Axial chest CT slice 158 of 244 (counted from the lowest slice); tube voltage 120 kVp, convolution kernel BONE; slices 1.25 mm thick, image width 373 mm.
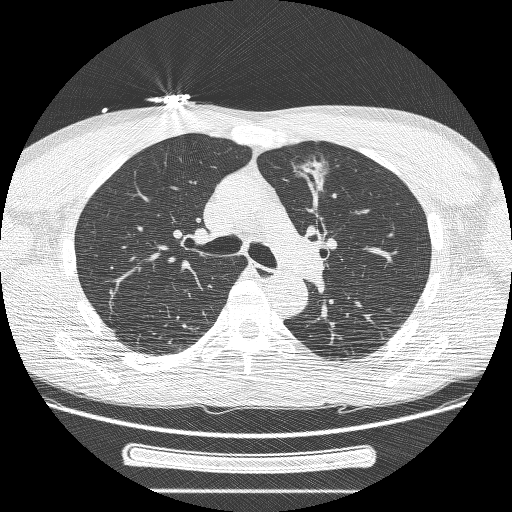
Pulmonary nodule, outlined by three of the four readers. Box on this slice left=291, top=155, right=328, bottom=195, the union of the readers' outlines on this slice; longest diameter on this slice 26.8 mm on average over the three outlines (19.9–33.0 mm). Ratings, by the readers' most common answer with dissent counted, for the whole nodule: most readers (two of three) put texture at 5/5 (solid), others 3/5 (part-solid) (one); margin split among the readers: 1/5 (indistinct) (one), 2/5 (one), 3/5 (one); sphericity split among the readers: 2/5 (one), 3/5 (ovoid) (one), 4/5 (one); calcification absent, all three readers agreeing; internal structure soft tissue, all three readers agreeing; subtlety 5/5, all three readers agreeing; most readers (two of three) put malignancy likelihood at 5/5, others 3/5 (one). Scale key (1–5): texture non-solid→solid, margin indistinct→circumscribed, sphericity linear→round, subtlety extremely subtle→obvious, malignancy likelihood highly unlikely→highly suspicious of cancer. Box edges are in pixels from the top-left corner of the image.